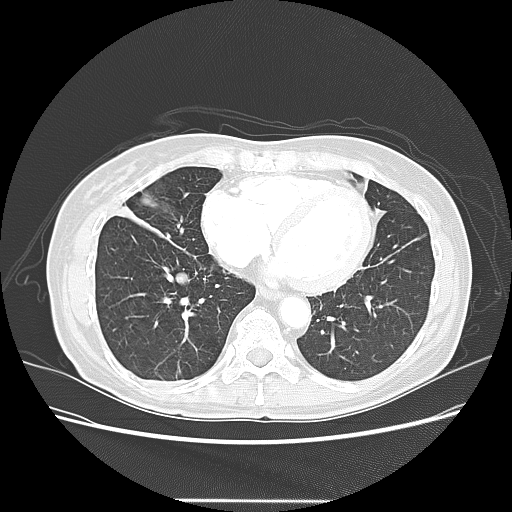
Axial slice 54 of 133 of a chest CT (slice 1 is the lowest), reconstructed with the LUNG kernel at 120 kVp; 2.50 mm slice thickness and 360 mm image width.
Pulmonary nodule at left=175, top=272, right=192, bottom=286 (box = the union of the readers' outlines on this slice), outlined by all four readers; the four outlines give a longest diameter on this slice between 9.4 and 12.1 mm. The readers' ratings, as ranges where they differ, for the whole nodule: texture 5/5 (solid) from all four readers; margin from 4/5 to 5/5 (circumscribed) across the four readers; sphericity from 4/5 to 5/5 (round) across the four readers; calcification absent from all four readers; internal structure soft tissue from all four readers; subtlety rated between 4 and 5 out of 5 by the four readers; malignancy likelihood 3–5/5 (the readers disagree). Scale key (1–5): texture non-solid→solid, margin indistinct→circumscribed, sphericity linear→round, subtlety extremely subtle→obvious, malignancy likelihood highly unlikely→highly suspicious of cancer. Box edges are in pixels from the top-left corner of the image.